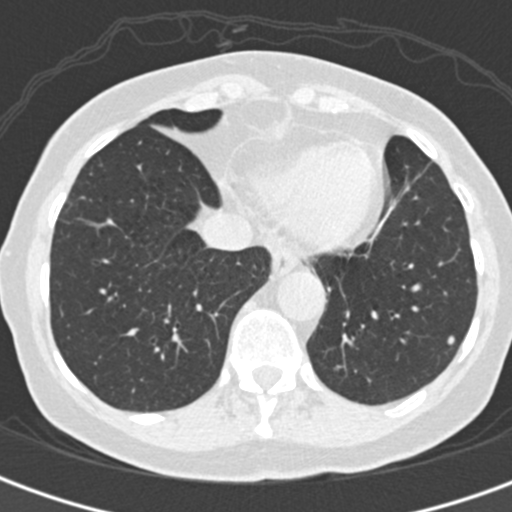
Axial chest CT slice 61 of 193 (counted from the lowest slice); tube voltage 120 kVp, convolution kernel B30f; slices 2.00 mm thick, image width 280 mm.
Pulmonary nodule at left=446, top=334, right=455, bottom=345 (box = the union of the readers' outlines on this slice), outlined by all four readers; longest diameter on this slice 5.0–6.2 mm across the four outlines. The readers' ratings, as ranges where they differ, for the whole nodule: texture from 3/5 (part-solid) to 5/5 (solid) across the four readers; margin from 4/5 to 5/5 (circumscribed) across the four readers; sphericity from 3/5 (ovoid) to 5/5 (round) across the four readers; calcification absent, all four readers agreeing; internal structure soft tissue, all four readers agreeing; subtlety from 2/5 to 4/5 across the four readers; malignancy likelihood from 2/5 to 4/5 across the four readers. Scale key (1–5): texture non-solid→solid, margin indistinct→circumscribed, sphericity linear→round, subtlety extremely subtle→obvious, malignancy likelihood highly unlikely→highly suspicious of cancer. Box edges are in pixels from the top-left corner of the image.